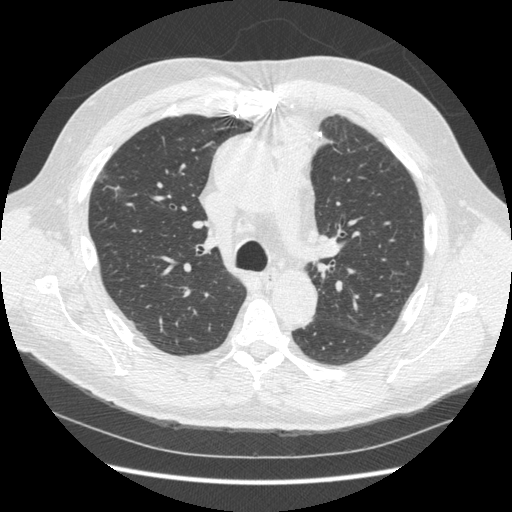
Slice 227/369 of a chest CT, counting up from the lowest; image width 360 mm, slice thickness 1.25 mm. Pulmonary nodule at left=98, top=168, right=127, bottom=204 (box = that reader's outline on this slice), outlined by one of the four readers; longest diameter on this slice 29.1 mm. That reader's ratings, for the whole nodule: texture 1/5 (non-solid); margin 1/5 (indistinct); sphericity 3/5 (ovoid); calcification absent; internal structure soft tissue; subtlety 3/5; malignancy likelihood 3/5. Scale key (1–5): texture non-solid→solid, margin indistinct→circumscribed, sphericity linear→round, subtlety extremely subtle→obvious, malignancy likelihood highly unlikely→highly suspicious of cancer. Box edges are in pixels from the top-left corner of the image.
Tube voltage 120 kVp; convolution kernel STANDARD.